One axial slice (219 of 261, counting up from the lowest) of a chest CT acquired at 120 kVp with the STANDARD kernel; the image is 400 mm wide and the slice is 1.25 mm thick.
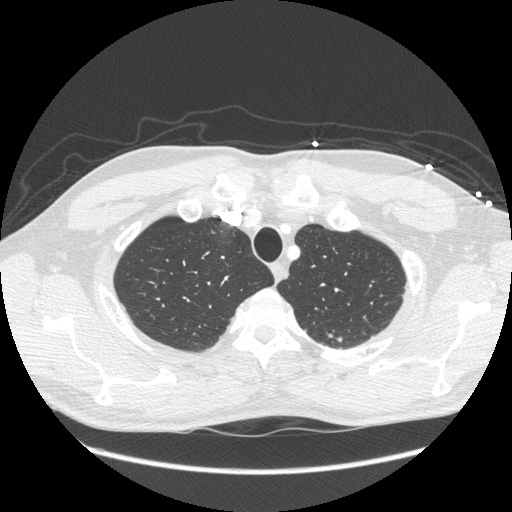
Pulmonary nodule, outlined by one of the four readers. Box on this slice left=337, top=337, right=342, bottom=342, that reader's outline on this slice; longest diameter on this slice 4.6 mm. That reader's ratings, for the whole nodule: texture 5/5 (solid); margin 4/5; sphericity 3/5 (ovoid); calcification absent; internal structure soft tissue; subtlety 2/5; malignancy likelihood 1/5. Scale key (1–5): texture non-solid→solid, margin indistinct→circumscribed, sphericity linear→round, subtlety extremely subtle→obvious, malignancy likelihood highly unlikely→highly suspicious of cancer. Box edges are in pixels from the top-left corner of the image.